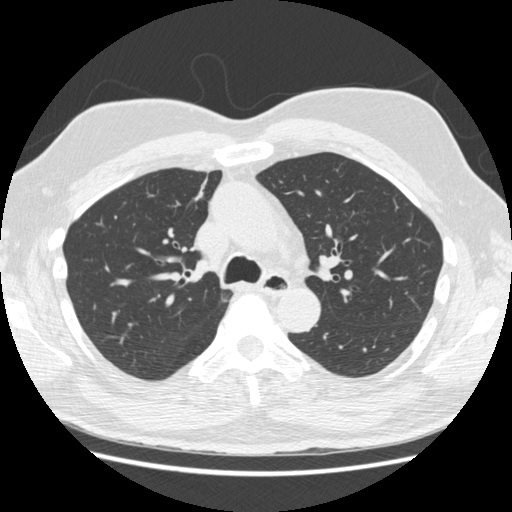
Axial slice 347 of 557 of a chest CT (slice 1 is the lowest), reconstructed with the STANDARD kernel at 120 kVp; 1.25 mm slice thickness and 360 mm image width.
Pulmonary nodule, outlined by all four readers, three of them on this slice. Box on this slice left=194, top=191, right=203, bottom=201, the union of the readers' outlines on this slice; median longest diameter on this slice 5.5 mm (readers' outlines 4.1–8.0 mm). Median ratings and the readers' spread, for the whole nodule: texture 5/5 (solid), all four readers agreeing; margin 4/5 at the median of four readers, spread 4/5 to 5/5 (circumscribed); sphericity 3/5 (ovoid), all four readers agreeing; calcification absent from all four readers; internal structure soft tissue from all four readers; subtlety 4.5/5 at the median of four readers, spread 3–5; malignancy likelihood 2.5/5 at the median of four readers, spread 1–4. Scale key (1–5): texture non-solid→solid, margin indistinct→circumscribed, sphericity linear→round, subtlety extremely subtle→obvious, malignancy likelihood highly unlikely→highly suspicious of cancer. Box edges are in pixels from the top-left corner of the image.